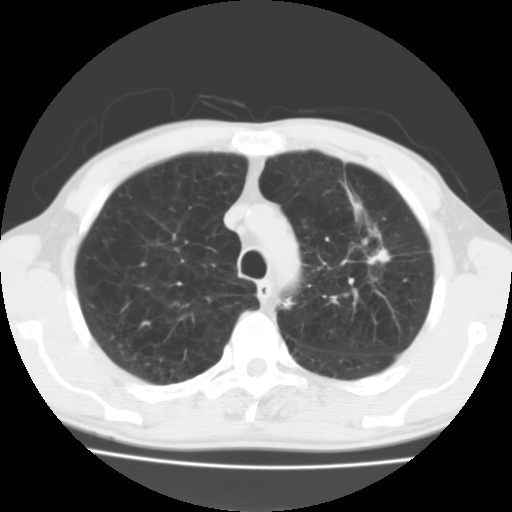
Axial chest CT slice 94 of 124 (counted from the lowest slice); tube voltage 135 kVp, convolution kernel FC01; slices 3.00 mm thick, image width 344 mm.
Pulmonary nodule at left=367, top=248, right=390, bottom=264 (box = that reader's outline on this slice), outlined by one of the four readers; longest diameter on this slice 16.1 mm. Ratings by that reader, for the whole nodule: texture 5/5 (solid); margin 3/5; sphericity 2/5; calcification absent; internal structure soft tissue; subtlety 5/5; malignancy likelihood 3/5. Scale key (1–5): texture non-solid→solid, margin indistinct→circumscribed, sphericity linear→round, subtlety extremely subtle→obvious, malignancy likelihood highly unlikely→highly suspicious of cancer. Box edges are in pixels from the top-left corner of the image.